Axial chest CT slice 131 of 481 (counted from the lowest slice); tube voltage 120 kVp, convolution kernel STANDARD; slices 1.25 mm thick, image width 310 mm.
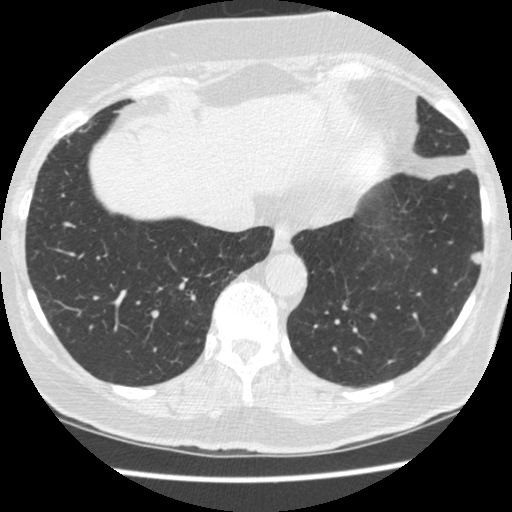
Pulmonary nodule outlined by all four readers; box left=469, top=250, right=482, bottom=266 (the union of the readers' outlines on this slice); median longest diameter on this slice 9.5 mm (readers' outlines 7.3–9.9 mm). Ratings, median across the readers with their spread, for the whole nodule: median texture 4.5/5 (readers ranged 4/5 to 5/5 (solid)); margin 4/5 at the median of four readers, spread 1/5 (indistinct) to 5/5 (circumscribed); median sphericity 4.5/5 (readers ranged 3/5 (ovoid) to 5/5 (round)); calcification absent from all four readers; internal structure soft tissue, all four readers agreeing; subtlety 4/5 from all four readers; median malignancy likelihood 3/5 (readers ranged 2–3). Scale key (1–5): texture non-solid→solid, margin indistinct→circumscribed, sphericity linear→round, subtlety extremely subtle→obvious, malignancy likelihood highly unlikely→highly suspicious of cancer. Box edges are in pixels from the top-left corner of the image.